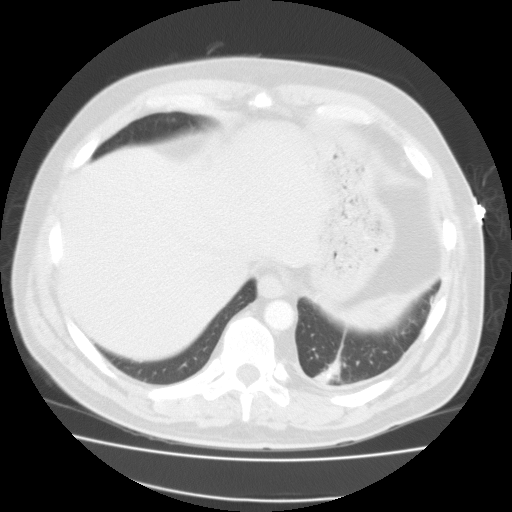
Axial chest CT slice 39 of 115 (counted from the lowest slice); tube voltage 135 kVp, convolution kernel FC01; slices 3.00 mm thick, image width 400 mm.
Pulmonary nodule outlined by all four readers; box left=313, top=355, right=341, bottom=384 (the union of the readers' outlines on this slice); longest diameter on this slice 25.7 mm on average over the four outlines (23.9–27.1 mm). Ratings, by the readers' most common answer with dissent counted, for the whole nodule: most readers (three of four) put texture at 5/5 (solid), others 4/5 (one); margin 4/5 by three of four readers; the rest gave 2/5 (one); sphericity 4/5 by two of four readers; the rest gave 2/5 (one), 3/5 (ovoid) (one); calcification split among the readers: non-central calcification (two), absent (two); internal structure soft tissue from all four readers; subtlety 5/5 from all four readers; malignancy likelihood 3/5 by two of four readers; the rest gave 2/5 (one), 5/5 (one). Scale key (1–5): texture non-solid→solid, margin indistinct→circumscribed, sphericity linear→round, subtlety extremely subtle→obvious, malignancy likelihood highly unlikely→highly suspicious of cancer. Box edges are in pixels from the top-left corner of the image.